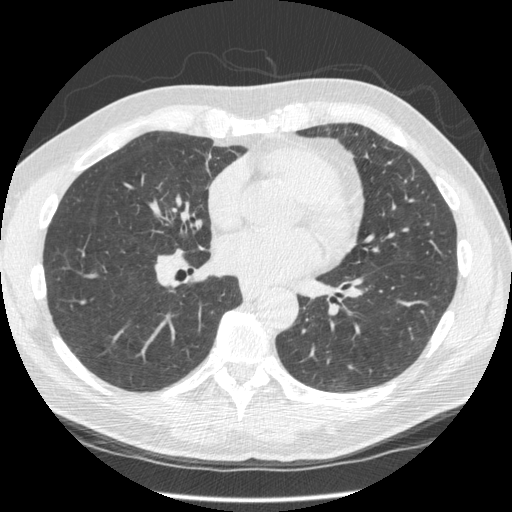
Axial chest CT slice 236 of 545 (counted from the lowest slice); tube voltage 120 kVp, convolution kernel STANDARD; slices 1.25 mm thick, image width 360 mm.
Pulmonary nodule outlined by all four readers, one of them on this slice; box left=55, top=302, right=58, bottom=308 (the one reader's outline on this slice); longest diameter on this slice 4.7 mm. Ratings, median across the readers with their spread, for the whole nodule: texture 5/5 (solid), all four readers agreeing; median margin 4/5 (readers ranged 3/5 to 5/5 (circumscribed)); sphericity 3.5/5 at the median of four readers, spread 2/5 to 5/5 (round); calcification absent from all four readers; internal structure soft tissue, all four readers agreeing; subtlety 3.5/5 at the median of four readers, spread 3–5; malignancy likelihood 3/5 at the median of four readers, spread 2–5. Scale key (1–5): texture non-solid→solid, margin indistinct→circumscribed, sphericity linear→round, subtlety extremely subtle→obvious, malignancy likelihood highly unlikely→highly suspicious of cancer. Box edges are in pixels from the top-left corner of the image.